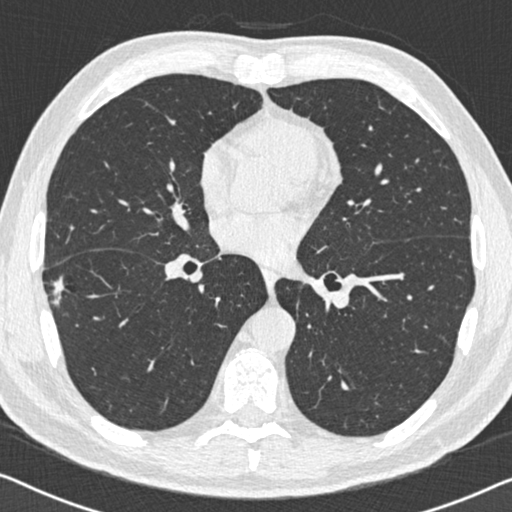
One axial slice (305 of 558, counting up from the lowest) of a chest CT acquired at 120 kVp with the B30f kernel; the image is 332 mm wide and the slice is 0.75 mm thick.
Pulmonary nodule at left=46, top=275, right=69, bottom=308 (box = the union of the readers' outlines on this slice), outlined by all four readers; longest diameter on this slice 18.7 mm on average over the four outlines (14.0–21.7 mm). The readers' prevailing ratings and who disagreed, for the whole nodule: texture 5/5 (solid) by two of four readers; the rest gave 3/5 (part-solid) (one), 4/5 (one); margin 4/5 by two of four readers; the rest gave 1/5 (indistinct) (one), 2/5 (one); sphericity split among the readers: 2/5 (two), 4/5 (two); calcification absent from all four readers; internal structure soft tissue, all four readers agreeing; subtlety 5/5 by three of four readers; the rest gave 4/5 (one); most readers (three of four) put malignancy likelihood at 4/5, others 5/5 (one). Scale key (1–5): texture non-solid→solid, margin indistinct→circumscribed, sphericity linear→round, subtlety extremely subtle→obvious, malignancy likelihood highly unlikely→highly suspicious of cancer. Box edges are in pixels from the top-left corner of the image.